Axial slice 308 of 557 of a chest CT (slice 1 is the lowest), reconstructed with the STANDARD kernel at 120 kVp; 1.25 mm slice thickness and 360 mm image width.
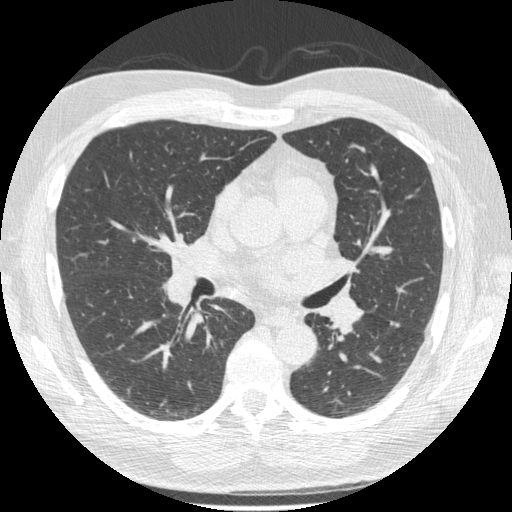
Pulmonary nodule, outlined by all four readers, three of them on this slice. Box on this slice left=390, top=321, right=401, bottom=328, the union of the readers' outlines on this slice; longest diameter on this slice 7.6–8.2 mm across the three outlines. The readers' ratings, as ranges where they differ, for the whole nodule: texture 5/5 (solid), all four readers agreeing; margin from 4/5 to 5/5 (circumscribed) across the four readers; sphericity from 2/5 to 5/5 (round) across the four readers; calcification split among the readers: non-central calcification (two), solid calcification (two); internal structure soft tissue from all four readers; subtlety rated between 3 and 5 out of 5 by the four readers; malignancy likelihood from 1/5 to 2/5 across the four readers. Scale key (1–5): texture non-solid→solid, margin indistinct→circumscribed, sphericity linear→round, subtlety extremely subtle→obvious, malignancy likelihood highly unlikely→highly suspicious of cancer. Box edges are in pixels from the top-left corner of the image.